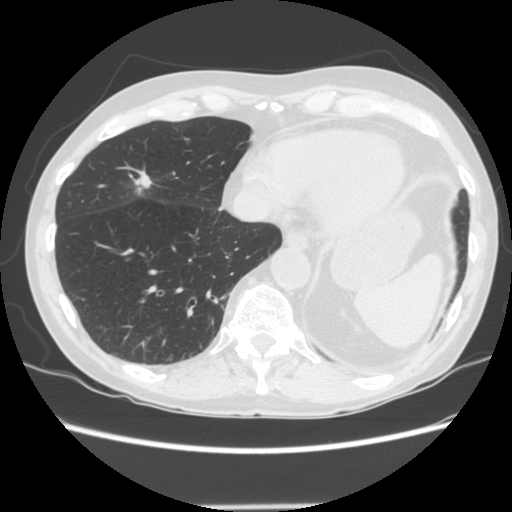
Axial slice 47 of 143 of a chest CT (slice 1 is the lowest), reconstructed with the STANDARD kernel at 120 kVp; 2.50 mm slice thickness and 360 mm image width.
Pulmonary nodule, outlined by all four readers. Box on this slice left=129, top=170, right=153, bottom=194, the union of the readers' outlines on this slice; longest diameter on this slice 14.5 mm on average over the four outlines (11.6–18.3 mm). The readers' prevailing ratings and who disagreed, for the whole nodule: texture 5/5 (solid) by three of four readers; the rest gave 4/5 (one); margin 4/5 by three of four readers; the rest gave 5/5 (circumscribed) (one); sphericity split among the readers: 2/5 (one), 3/5 (ovoid) (one), 4/5 (one), 5/5 (round) (one); calcification absent, all four readers agreeing; internal structure soft tissue from all four readers; subtlety 5/5 from all four readers; most readers (three of four) put malignancy likelihood at 5/5, others 4/5 (one). Scale key (1–5): texture non-solid→solid, margin indistinct→circumscribed, sphericity linear→round, subtlety extremely subtle→obvious, malignancy likelihood highly unlikely→highly suspicious of cancer. Box edges are in pixels from the top-left corner of the image.